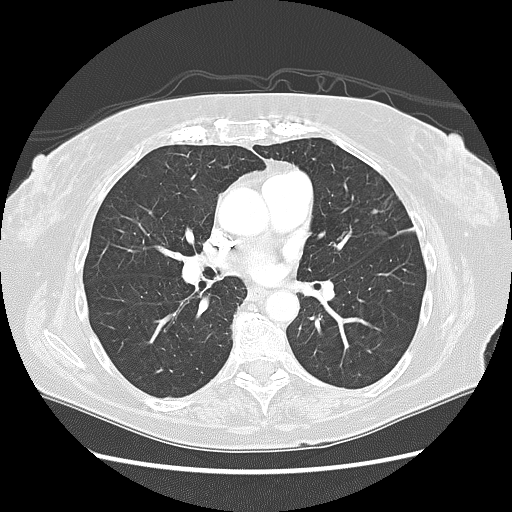
Axial chest CT slice 59 of 125 (counted from the lowest slice); 2.50 mm thick, image width 360 mm. Pulmonary nodule at left=371, top=209, right=377, bottom=214 (box = that reader's outline on this slice), outlined by one of the four readers; longest diameter on this slice 4.7 mm. Ratings by that reader, for the whole nodule: texture 3/5 (part-solid); margin 4/5; sphericity 2/5; calcification absent; internal structure soft tissue; subtlety 1/5; malignancy likelihood 3/5. Scale key (1–5): texture non-solid→solid, margin indistinct→circumscribed, sphericity linear→round, subtlety extremely subtle→obvious, malignancy likelihood highly unlikely→highly suspicious of cancer. Box edges are in pixels from the top-left corner of the image.
Scan settings: 120 kVp, LUNG reconstruction kernel.